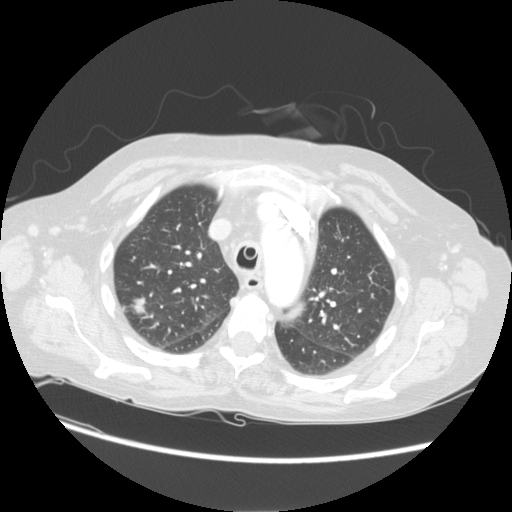
Axial chest CT slice 90 of 113 (counted from the lowest slice); tube voltage 120 kVp, convolution kernel STANDARD; slices 2.50 mm thick, image width 380 mm.
Pulmonary nodule at left=127, top=294, right=148, bottom=315 (box = the union of the readers' outlines on this slice), outlined by all four readers; the four outlines give a longest diameter on this slice between 13.1 and 17.5 mm. Ratings across the readers, for the whole nodule: texture 5/5 (solid) from all four readers; margin from 2/5 to 5/5 (circumscribed) across the four readers; sphericity from 3/5 (ovoid) to 5/5 (round) across the four readers; calcification absent, all four readers agreeing; internal structure soft tissue, all four readers agreeing; subtlety 5/5 from all four readers; malignancy likelihood from 3/5 to 5/5 across the four readers. Scale key (1–5): texture non-solid→solid, margin indistinct→circumscribed, sphericity linear→round, subtlety extremely subtle→obvious, malignancy likelihood highly unlikely→highly suspicious of cancer. Box edges are in pixels from the top-left corner of the image.